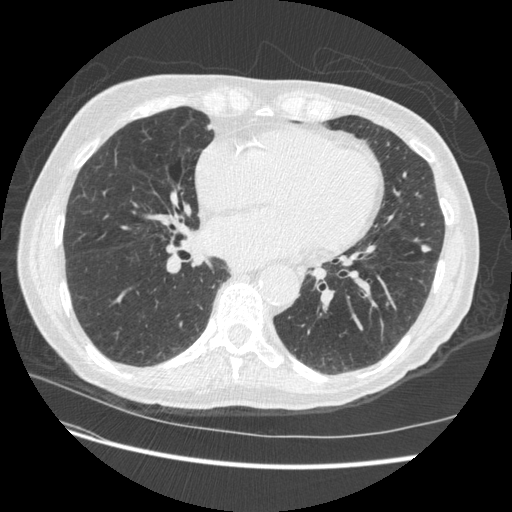
Axial slice 200 of 509 of a chest CT (slice 1 is the lowest), reconstructed with the STANDARD kernel at 120 kVp; 1.25 mm slice thickness and 360 mm image width.
Pulmonary nodule at left=420, top=243, right=432, bottom=254 (box = the union of the readers' outlines on this slice), outlined by three of the four readers; median longest diameter on this slice 8.6 mm (readers' outlines 6.3–8.9 mm). Ratings, median across the readers with their spread, for the whole nodule: texture 5/5 (solid), all three readers agreeing; margin 4/5 from all three readers; median sphericity 4/5 (readers ranged 3/5 (ovoid) to 4/5); calcification absent from all three readers; internal structure soft tissue from all three readers; median subtlety 4/5 (readers ranged 4–5); median malignancy likelihood 3/5 (readers ranged 2–5). Scale key (1–5): texture non-solid→solid, margin indistinct→circumscribed, sphericity linear→round, subtlety extremely subtle→obvious, malignancy likelihood highly unlikely→highly suspicious of cancer. Box edges are in pixels from the top-left corner of the image.